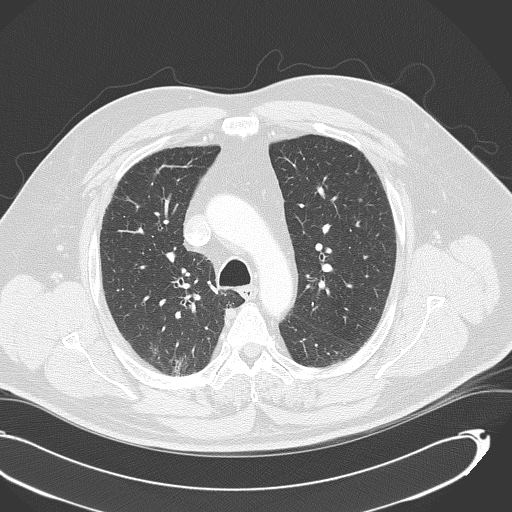
One axial slice (251 of 333, counting up from the lowest) of a chest CT acquired at 120 kVp with the B70f kernel; the image is 397 mm wide and the slice is 2.00 mm thick.
Pulmonary nodule at left=358, top=198, right=362, bottom=202 (box = the union of the readers' outlines on this slice), outlined by two of the four readers; longest diameter on this slice 3.9 mm across the two outlines. Ratings across the readers, for the whole nodule: texture from 4/5 to 5/5 (solid) across the two readers; margin from 4/5 to 5/5 (circumscribed) across the two readers; sphericity from 4/5 to 5/5 (round) across the two readers; calcification absent, both readers agreeing; internal structure soft tissue from both readers; subtlety 3/5 from both readers; malignancy likelihood rated between 2 and 3 out of 5 by the two readers. Scale key (1–5): texture non-solid→solid, margin indistinct→circumscribed, sphericity linear→round, subtlety extremely subtle→obvious, malignancy likelihood highly unlikely→highly suspicious of cancer. Box edges are in pixels from the top-left corner of the image.